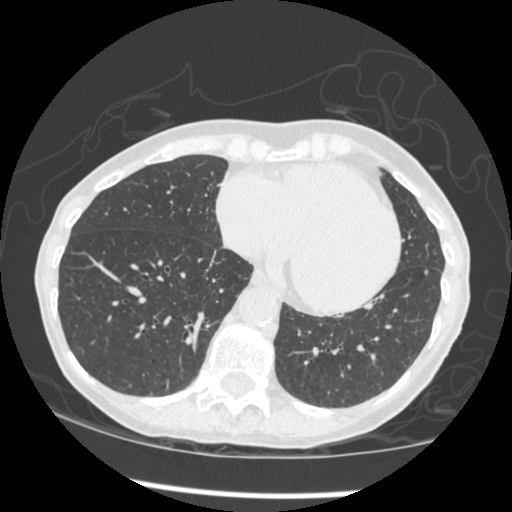
This is axial slice 146 of 461 (slice 1 is the lowest) of a chest CT; the image is 330 mm wide and the slice is 1.25 mm thick. Pulmonary nodule outlined by one of the four readers; box left=423, top=269, right=428, bottom=275 (that reader's outline on this slice); longest diameter on this slice 4.3 mm. Ratings by that reader, for the whole nodule: texture 5/5 (solid); margin 5/5 (circumscribed); sphericity 5/5 (round); calcification absent; internal structure soft tissue; subtlety 3/5; malignancy likelihood 2/5. Scale key (1–5): texture non-solid→solid, margin indistinct→circumscribed, sphericity linear→round, subtlety extremely subtle→obvious, malignancy likelihood highly unlikely→highly suspicious of cancer. Box edges are in pixels from the top-left corner of the image.
Scan settings: 120 kVp, STANDARD reconstruction kernel.